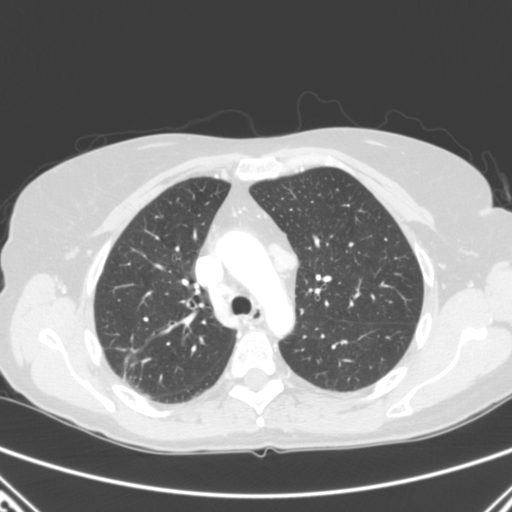
Axial chest CT slice 192 of 280 (counted from the lowest slice); tube voltage 120 kVp, convolution kernel B; slices 2.00 mm thick, image width 346 mm.
Pulmonary nodule at left=116, top=348, right=140, bottom=368 (box = the union of the readers' outlines on this slice), outlined three times (the source holds two more outlines, not used), two of them on this slice; median longest diameter on this slice 12.6 mm (readers' outlines 8.5–16.8 mm). Ratings, median across the readers with their spread, for the whole nodule: texture 5/5 (solid) at the median of three readers, spread 4/5 to 5/5 (solid); margin 3/5 at the median of three readers, spread 3/5 to 4/5; sphericity 3/5 (ovoid) at the median of three readers, spread 2/5 to 5/5 (round); calcification absent from all three readers; internal structure soft tissue from all three readers; subtlety 5/5 from all three readers; median malignancy likelihood 5/5 (readers ranged 4–5). Scale key (1–5): texture non-solid→solid, margin indistinct→circumscribed, sphericity linear→round, subtlety extremely subtle→obvious, malignancy likelihood highly unlikely→highly suspicious of cancer. Box edges are in pixels from the top-left corner of the image.